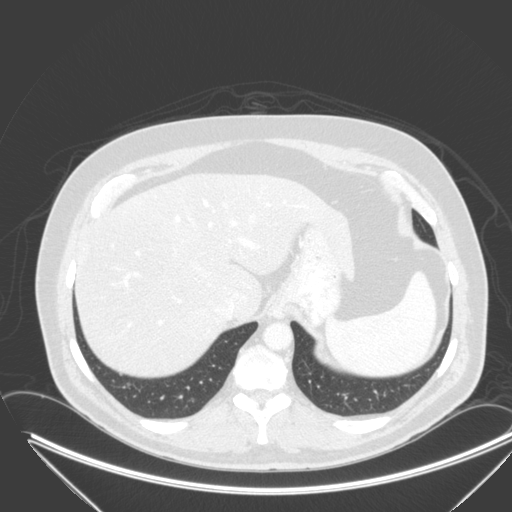
Axial chest CT slice 62 of 315 (counted from the lowest slice); tube voltage 120 kVp, convolution kernel B; slices 2.00 mm thick, image width 425 mm.
Pulmonary nodule at left=125, top=382, right=130, bottom=386 (box = the union of the readers' outlines on this slice), outlined by three of the four readers; longest diameter on this slice 3.0–4.5 mm across the three outlines. Ratings across the readers, for the whole nodule: texture 5/5 (solid) from all three readers; margin from 4/5 to 5/5 (circumscribed) across the three readers; sphericity from 3/5 (ovoid) to 5/5 (round) across the three readers; calcification absent, all three readers agreeing; internal structure soft tissue from all three readers; subtlety from 3/5 to 5/5 across the three readers; malignancy likelihood 2–3/5 (the readers disagree). Scale key (1–5): texture non-solid→solid, margin indistinct→circumscribed, sphericity linear→round, subtlety extremely subtle→obvious, malignancy likelihood highly unlikely→highly suspicious of cancer. Box edges are in pixels from the top-left corner of the image.